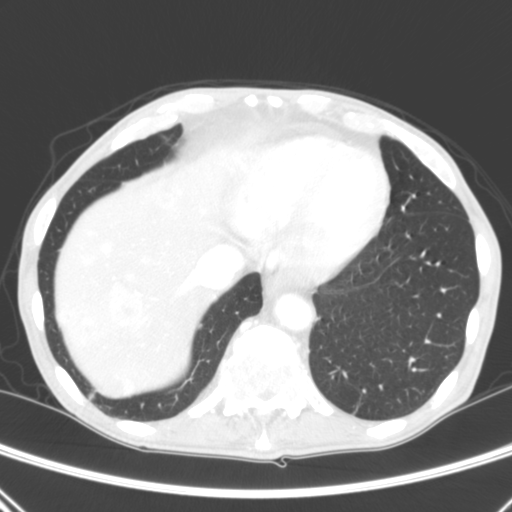
Slice 68/290 of a chest CT, counting up from the lowest; image width 327 mm, slice thickness 2.00 mm. Pulmonary nodule, outlined by one of the four readers. Box on this slice left=199, top=324, right=202, bottom=329, that reader's outline on this slice; longest diameter on this slice 3.7 mm. Ratings by that reader, for the whole nodule: texture 5/5 (solid); margin 5/5 (circumscribed); sphericity 4/5; calcification absent; internal structure soft tissue; subtlety 5/5; malignancy likelihood 3/5. Scale key (1–5): texture non-solid→solid, margin indistinct→circumscribed, sphericity linear→round, subtlety extremely subtle→obvious, malignancy likelihood highly unlikely→highly suspicious of cancer. Box edges are in pixels from the top-left corner of the image.
Scan settings: 120 kVp, B reconstruction kernel.